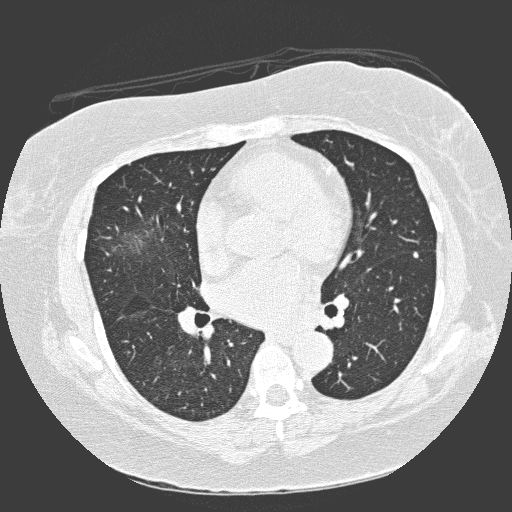
Slice 167/300 of a chest CT, counting up from the lowest; image width 335 mm, slice thickness 1.00 mm. Pulmonary nodule at left=413, top=251, right=419, bottom=258 (box = the union of the readers' outlines on this slice), outlined by all four readers; longest diameter on this slice 4.5 mm on average over the four outlines (3.3–5.1 mm). Ratings, by the readers' most common answer with dissent counted, for the whole nodule: texture 5/5 (solid), all four readers agreeing; margin 5/5 (circumscribed) by three of four readers; the rest gave 4/5 (one); sphericity 4/5 by two of four readers; the rest gave 3/5 (ovoid) (one), 5/5 (round) (one); calcification absent by three of four readers, solid calcification (one); internal structure soft tissue, all four readers agreeing; subtlety 5/5 by two of four readers; the rest gave 3/5 (one), 4/5 (one); malignancy likelihood 1/5 by two of four readers; the rest gave 2/5 (one), 3/5 (one). Scale key (1–5): texture non-solid→solid, margin indistinct→circumscribed, sphericity linear→round, subtlety extremely subtle→obvious, malignancy likelihood highly unlikely→highly suspicious of cancer. Box edges are in pixels from the top-left corner of the image.
Acquired at 120 kVp and reconstructed with the D kernel.